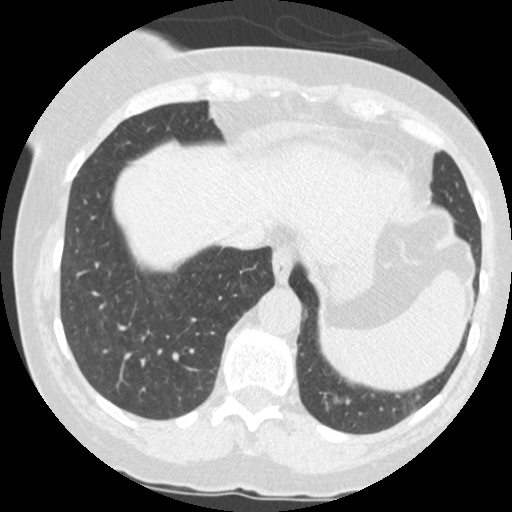
Axial chest CT slice 108 of 484 (counted from the lowest slice); tube voltage 120 kVp, convolution kernel STANDARD; slices 1.25 mm thick, image width 300 mm.
Pulmonary nodule outlined by all four readers, two of them on this slice; box left=332, top=395, right=345, bottom=407 (the union of the readers' outlines on this slice); the two outlines give a longest diameter on this slice between 2.6 and 9.5 mm. The readers' ratings, as ranges where they differ, for the whole nodule: texture 5/5 (solid) from all four readers; margin 5/5 (circumscribed) from all four readers; sphericity from 3/5 (ovoid) to 5/5 (round) across the four readers; calcification absent from all four readers; internal structure soft tissue from all four readers; subtlety 5/5 from all four readers; malignancy likelihood from 2/5 to 5/5 across the four readers. Scale key (1–5): texture non-solid→solid, margin indistinct→circumscribed, sphericity linear→round, subtlety extremely subtle→obvious, malignancy likelihood highly unlikely→highly suspicious of cancer. Box edges are in pixels from the top-left corner of the image.